Axial chest CT slice 130 of 350 (counted from the lowest slice); tube voltage 120 kVp, convolution kernel C; slices 1.50 mm thick, image width 371 mm.
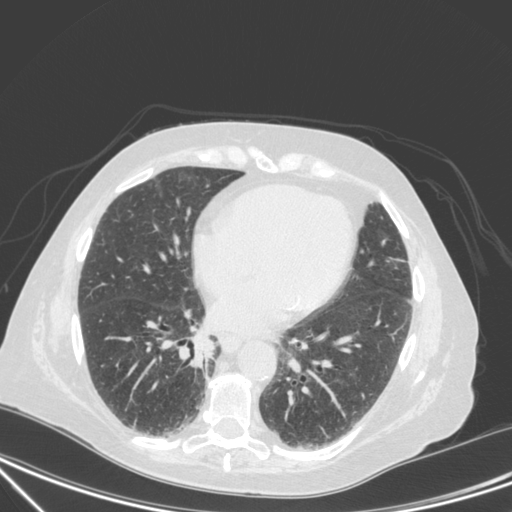
Pulmonary nodule, outlined by one of the four readers. Box on this slice left=192, top=337, right=213, bottom=366, that reader's outline on this slice; longest diameter on this slice 24.4 mm. Ratings by that reader, for the whole nodule: texture 5/5 (solid); margin 3/5; sphericity 3/5 (ovoid); calcification absent; internal structure soft tissue; subtlety 5/5; malignancy likelihood 4/5. Scale key (1–5): texture non-solid→solid, margin indistinct→circumscribed, sphericity linear→round, subtlety extremely subtle→obvious, malignancy likelihood highly unlikely→highly suspicious of cancer. Box edges are in pixels from the top-left corner of the image.